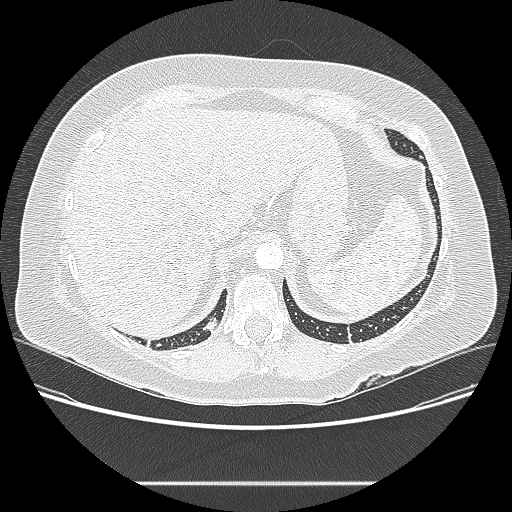
Axial chest CT slice 44 of 238 (counted from the lowest slice); tube voltage 120 kVp, convolution kernel LUNG; slices 1.25 mm thick, image width 380 mm.
Pulmonary nodule, outlined by three of the four readers. Box on this slice left=204, top=317, right=218, bottom=333, the union of the readers' outlines on this slice; longest diameter on this slice 9.9 mm on average over the three outlines (7.6–11.6 mm). Ratings, by the readers' most common answer with dissent counted, for the whole nodule: texture 5/5 (solid) from all three readers; most readers (two of three) put margin at 5/5 (circumscribed), others 4/5 (one); sphericity 3/5 (ovoid), all three readers agreeing; calcification absent from all three readers; internal structure soft tissue, all three readers agreeing; subtlety 3/5 by two of three readers; the rest gave 4/5 (one); malignancy likelihood 3/5, all three readers agreeing. Scale key (1–5): texture non-solid→solid, margin indistinct→circumscribed, sphericity linear→round, subtlety extremely subtle→obvious, malignancy likelihood highly unlikely→highly suspicious of cancer. Box edges are in pixels from the top-left corner of the image.